Axial slice 130 of 445 of a chest CT (slice 1 is the lowest), reconstructed with the C kernel at 120 kVp; 1.50 mm slice thickness and 346 mm image width.
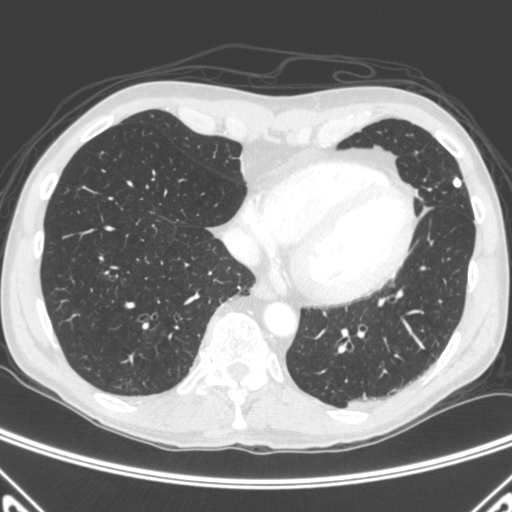
Pulmonary nodule outlined by all four readers; box left=453, top=176, right=462, bottom=188 (the union of the readers' outlines on this slice); longest diameter on this slice 7.4 mm on average over the four outlines (7.1–7.9 mm). The readers' prevailing ratings and who disagreed, for the whole nodule: most readers (three of four) put texture at 5/5 (solid), others 4/5 (one); margin 5/5 (circumscribed) from all four readers; sphericity split among the readers: 4/5 (two), 5/5 (round) (two); calcification solid calcification by three of four readers, central calcification (one); internal structure soft tissue, all four readers agreeing; subtlety 5/5, all four readers agreeing; malignancy likelihood 1/5 from all four readers. Scale key (1–5): texture non-solid→solid, margin indistinct→circumscribed, sphericity linear→round, subtlety extremely subtle→obvious, malignancy likelihood highly unlikely→highly suspicious of cancer. Box edges are in pixels from the top-left corner of the image.